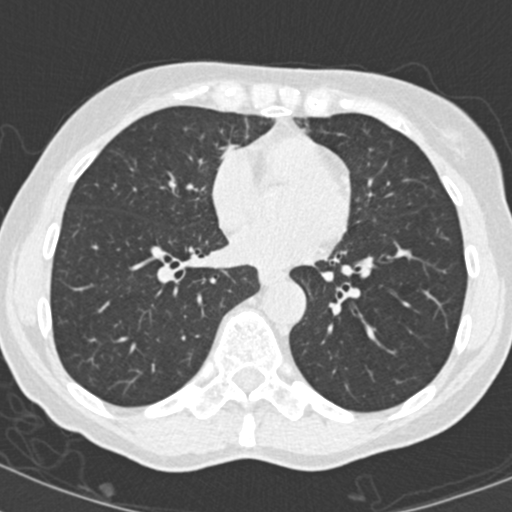
This is axial slice 93 of 202 (slice 1 is the lowest) of a chest CT; the image is 290 mm wide and the slice is 2.00 mm thick. No nodule 3 mm or larger was outlined here by any reader.
Scan settings: 120 kVp, B30f reconstruction kernel.